Axial slice 130 of 327 of a chest CT (slice 1 is the lowest), reconstructed with the B45f kernel at 120 kVp; 1.00 mm slice thickness and 340 mm image width.
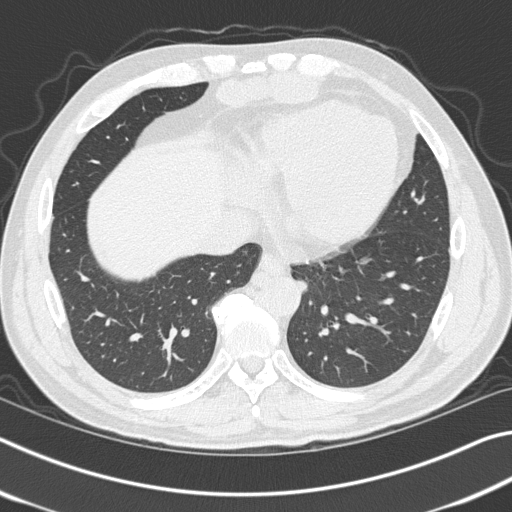
Pulmonary nodule outlined by three of the four readers; box left=294, top=280, right=308, bottom=295 (the union of the readers' outlines on this slice); longest diameter on this slice 10.0 mm on average over the three outlines (8.1–11.4 mm). Ratings, by the readers' most common answer with dissent counted, for the whole nodule: texture 5/5 (solid), all three readers agreeing; margin 5/5 (circumscribed) by two of three readers; the rest gave 4/5 (one); sphericity split among the readers: 3/5 (ovoid) (one), 4/5 (one), 5/5 (round) (one); calcification absent from all three readers; internal structure soft tissue, all three readers agreeing; subtlety split among the readers: 1/5 (one), 3/5 (one), 4/5 (one); most readers (two of three) put malignancy likelihood at 4/5, others 2/5 (one). Scale key (1–5): texture non-solid→solid, margin indistinct→circumscribed, sphericity linear→round, subtlety extremely subtle→obvious, malignancy likelihood highly unlikely→highly suspicious of cancer. Box edges are in pixels from the top-left corner of the image.